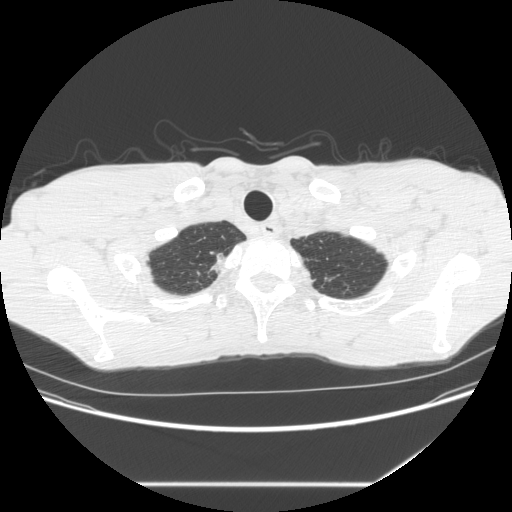
Chest CT, axial plane, 120 kVp, kernel STANDARD. Slice 269/301 from the bottom of the scan; thickness 1.25 mm; image width 385 mm.
Pulmonary nodule outlined by three of the four readers; box left=197, top=271, right=200, bottom=276 (the union of the readers' outlines on this slice); longest diameter on this slice 3.2–4.4 mm across the three outlines. The readers' ratings, as ranges where they differ, for the whole nodule: texture from 4/5 to 5/5 (solid) across the three readers; margin from 3/5 to 4/5 across the three readers; sphericity from 2/5 to 4/5 across the three readers; calcification absent, all three readers agreeing; internal structure soft tissue, all three readers agreeing; subtlety from 3/5 to 4/5 across the three readers; malignancy likelihood from 2/5 to 3/5 across the three readers. Scale key (1–5): texture non-solid→solid, margin indistinct→circumscribed, sphericity linear→round, subtlety extremely subtle→obvious, malignancy likelihood highly unlikely→highly suspicious of cancer. Box edges are in pixels from the top-left corner of the image.